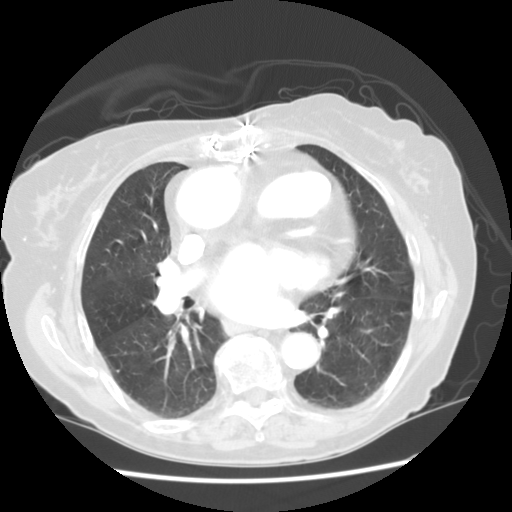
This is axial slice 76 of 125 (slice 1 is the lowest) of a chest CT; the image is 340 mm wide and the slice is 2.50 mm thick. The readers outlined no nodule of 3 mm or more on this slice.
Tube voltage 120 kVp; convolution kernel STANDARD.